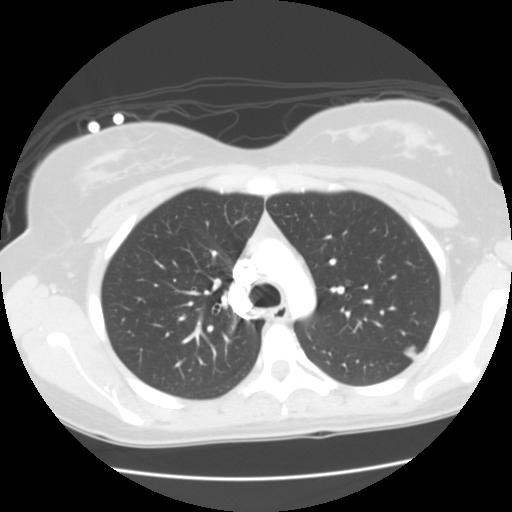
Chest CT, axial plane, 120 kVp, kernel STANDARD. Slice 102/133 from the bottom of the scan; thickness 2.50 mm; image width 320 mm.
Pulmonary nodule outlined by one of the four readers; box left=403, top=346, right=417, bottom=360 (that reader's outline on this slice); longest diameter on this slice 9.7 mm. Ratings by that reader, for the whole nodule: texture 5/5 (solid); margin 4/5; sphericity 3/5 (ovoid); calcification absent; internal structure soft tissue; subtlety 5/5; malignancy likelihood 3/5. Scale key (1–5): texture non-solid→solid, margin indistinct→circumscribed, sphericity linear→round, subtlety extremely subtle→obvious, malignancy likelihood highly unlikely→highly suspicious of cancer. Box edges are in pixels from the top-left corner of the image.